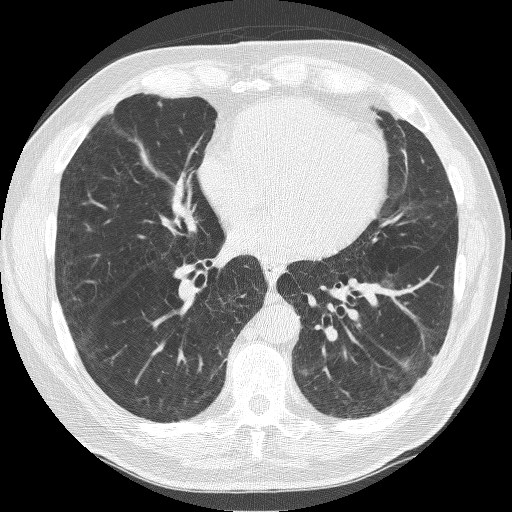
Chest CT, axial plane, 120 kVp, kernel BONE. Slice 98/237 from the bottom of the scan; thickness 1.25 mm; image width 340 mm.
Pulmonary nodule at left=157, top=101, right=162, bottom=107 (box = the union of the readers' outlines on this slice), outlined by two of the four readers; the two outlines give a longest diameter on this slice between 4.3 and 5.2 mm. Ratings across the readers, for the whole nodule: texture 5/5 (solid), both readers agreeing; margin from 4/5 to 5/5 (circumscribed) across the two readers; sphericity from 2/5 to 4/5 across the two readers; calcification absent, both readers agreeing; internal structure soft tissue from both readers; subtlety from 4/5 to 5/5 across the two readers; malignancy likelihood 3/5 from both readers. Scale key (1–5): texture non-solid→solid, margin indistinct→circumscribed, sphericity linear→round, subtlety extremely subtle→obvious, malignancy likelihood highly unlikely→highly suspicious of cancer. Box edges are in pixels from the top-left corner of the image.